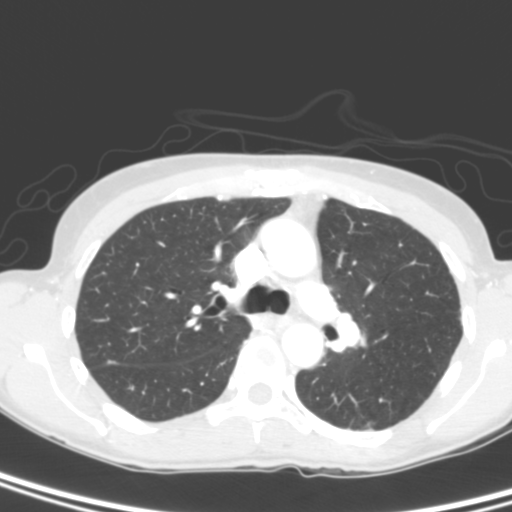
Slice 183/280 of a chest CT, counting up from the lowest; image width 293 mm, slice thickness 2.00 mm. Pulmonary nodule at left=106, top=360, right=119, bottom=365 (box = the union of the readers' outlines on this slice), outlined by all four readers; longest diameter on this slice 2.6–7.8 mm across the four outlines. Ratings across the readers, for the whole nodule: texture from 4/5 to 5/5 (solid) across the four readers; margin from 4/5 to 5/5 (circumscribed) across the four readers; sphericity from 3/5 (ovoid) to 5/5 (round) across the four readers; calcification absent from all four readers; internal structure soft tissue, all four readers agreeing; subtlety 2–5/5 (the readers disagree); malignancy likelihood 2–4/5 (the readers disagree). Scale key (1–5): texture non-solid→solid, margin indistinct→circumscribed, sphericity linear→round, subtlety extremely subtle→obvious, malignancy likelihood highly unlikely→highly suspicious of cancer. Box edges are in pixels from the top-left corner of the image.
Tube voltage 120 kVp; convolution kernel B.